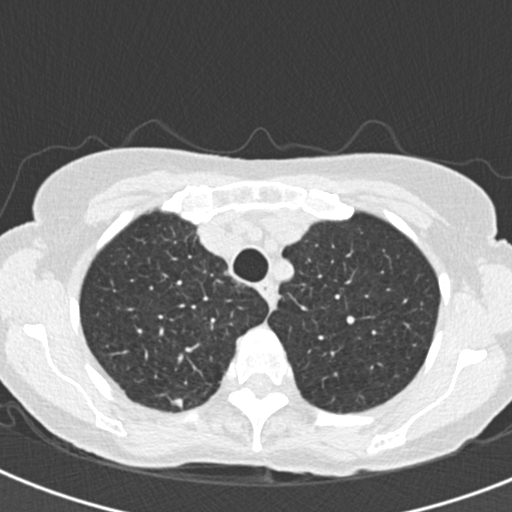
Chest CT, axial plane, 120 kVp, kernel B30f. Slice 155/192 from the bottom of the scan; thickness 2.00 mm; image width 290 mm.
Pulmonary nodule outlined by three of the four readers; box left=171, top=398, right=183, bottom=408 (the union of the readers' outlines on this slice); median longest diameter on this slice 7.9 mm (readers' outlines 5.7–8.2 mm). Ratings, median across the readers with their spread, for the whole nodule: texture 5/5 (solid) at the median of three readers, spread 4/5 to 5/5 (solid); margin 4/5 at the median of three readers, spread 4/5 to 5/5 (circumscribed); median sphericity 4/5 (readers ranged 3/5 (ovoid) to 4/5); calcification absent from all three readers; internal structure soft tissue from all three readers; subtlety 4/5 from all three readers; median malignancy likelihood 3/5 (readers ranged 3–4). Scale key (1–5): texture non-solid→solid, margin indistinct→circumscribed, sphericity linear→round, subtlety extremely subtle→obvious, malignancy likelihood highly unlikely→highly suspicious of cancer. Box edges are in pixels from the top-left corner of the image.